Chest CT, axial plane, 120 kVp, kernel STANDARD. Slice 173/369 from the bottom of the scan; thickness 1.25 mm; image width 360 mm.
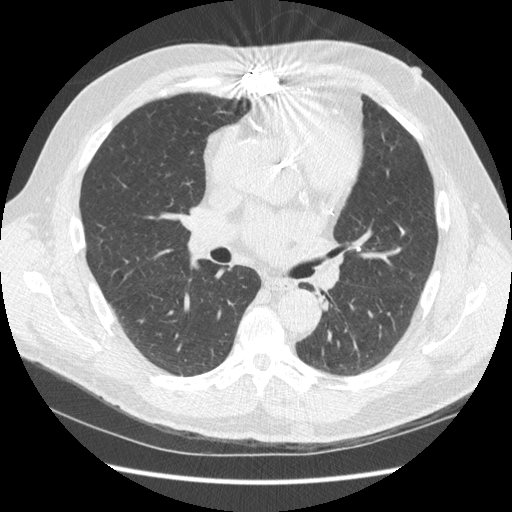
Pulmonary nodule outlined by one of the four readers; box left=399, top=227, right=405, bottom=235 (that reader's outline on this slice); longest diameter on this slice 6.6 mm. Ratings by that reader, for the whole nodule: texture 5/5 (solid); margin 5/5 (circumscribed); sphericity 3/5 (ovoid); calcification solid calcification; internal structure soft tissue; subtlety 5/5; malignancy likelihood 1/5. Scale key (1–5): texture non-solid→solid, margin indistinct→circumscribed, sphericity linear→round, subtlety extremely subtle→obvious, malignancy likelihood highly unlikely→highly suspicious of cancer. Box edges are in pixels from the top-left corner of the image.